Axial slice 55 of 119 of a chest CT (slice 1 is the lowest), reconstructed with the FC01 kernel at 135 kVp; 3.00 mm slice thickness and 328 mm image width.
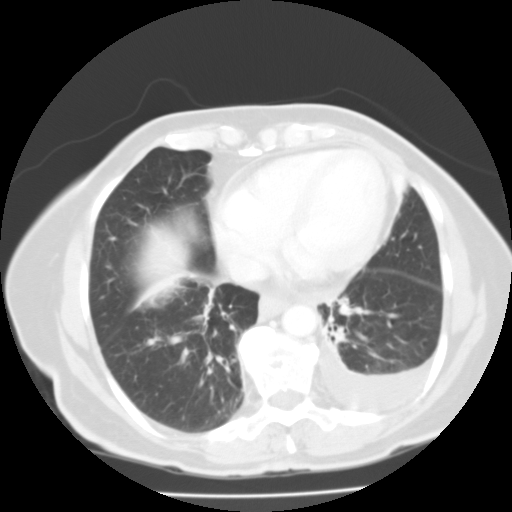
Pulmonary nodule, outlined by one of the four readers. Box on this slice left=393, top=176, right=410, bottom=194, that reader's outline on this slice; longest diameter on this slice 14.9 mm. That reader's ratings, for the whole nodule: texture 5/5 (solid); margin 4/5; sphericity 4/5; calcification absent; internal structure soft tissue; subtlety 4/5; malignancy likelihood 4/5. Scale key (1–5): texture non-solid→solid, margin indistinct→circumscribed, sphericity linear→round, subtlety extremely subtle→obvious, malignancy likelihood highly unlikely→highly suspicious of cancer. Box edges are in pixels from the top-left corner of the image.